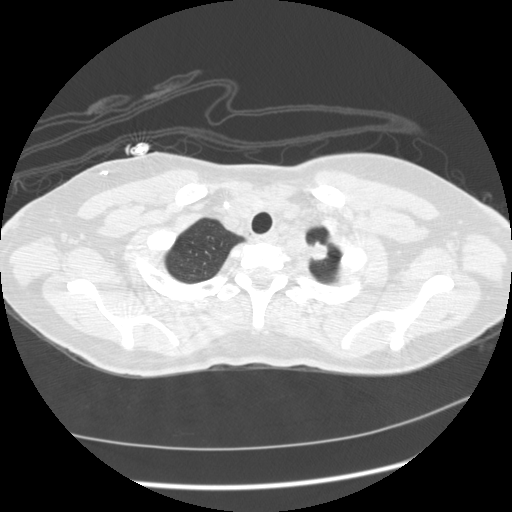
Axial chest CT slice 185 of 209 (counted from the lowest slice); 1.25 mm thick, image width 355 mm. Pulmonary nodule, outlined by all four readers. Box on this slice left=308, top=239, right=328, bottom=262, the union of the readers' outlines on this slice; longest diameter on this slice 13.9–16.5 mm across the four outlines. Ratings across the readers, for the whole nodule: texture from 4/5 to 5/5 (solid) across the four readers; margin from 3/5 to 4/5 across the four readers; sphericity from 2/5 to 5/5 (round) across the four readers; calcification absent from all four readers; internal structure soft tissue, all four readers agreeing; subtlety 5/5 from all four readers; malignancy likelihood from 3/5 to 5/5 across the four readers. Scale key (1–5): texture non-solid→solid, margin indistinct→circumscribed, sphericity linear→round, subtlety extremely subtle→obvious, malignancy likelihood highly unlikely→highly suspicious of cancer. Box edges are in pixels from the top-left corner of the image.
Scan settings: 120 kVp, STANDARD reconstruction kernel.